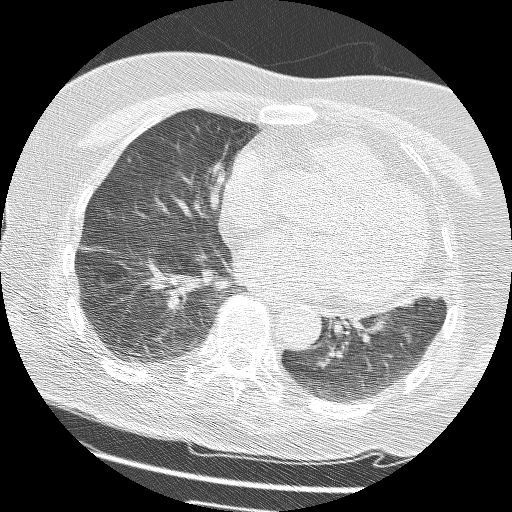
This is axial slice 59 of 161 (slice 1 is the lowest) of a chest CT; the image is 281 mm wide and the slice is 1.25 mm thick. Pulmonary nodule, outlined by three of the four readers, two of them on this slice. Box on this slice left=402, top=333, right=411, bottom=341, the union of the readers' outlines on this slice; longest diameter on this slice 3.4 mm on average over the two outlines (0.8–5.9 mm). Ratings, by the readers' most common answer with dissent counted, for the whole nodule: most readers (two of three) put texture at 5/5 (solid), others 2/5 (one); margin split among the readers: 1/5 (indistinct) (one), 2/5 (one), 4/5 (one); most readers (two of three) put sphericity at 4/5, others 3/5 (ovoid) (one); calcification absent from all three readers; internal structure soft tissue, all three readers agreeing; most readers (two of three) put subtlety at 1/5, others 3/5 (one); malignancy likelihood 3/5, all three readers agreeing. Scale key (1–5): texture non-solid→solid, margin indistinct→circumscribed, sphericity linear→round, subtlety extremely subtle→obvious, malignancy likelihood highly unlikely→highly suspicious of cancer. Box edges are in pixels from the top-left corner of the image.
Acquired at 120 kVp and reconstructed with the BONE kernel.